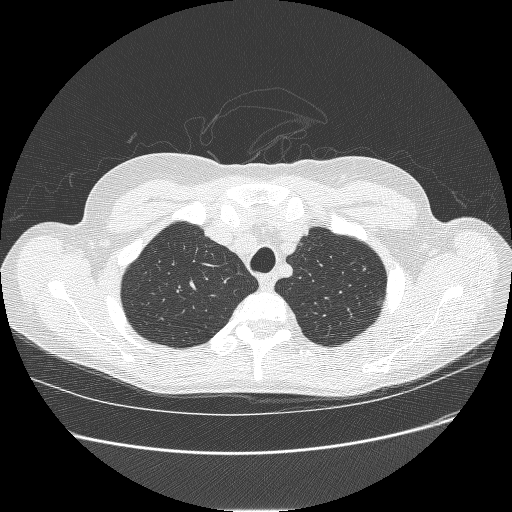
Chest CT, axial plane, 120 kVp, kernel BONE. Slice 210/238 from the bottom of the scan; thickness 1.25 mm; image width 360 mm.
Two pulmonary nodules on this slice, listed from the image's left to its right. (1) Pulmonary nodule at left=362, top=266, right=366, bottom=272 (box = that reader's outline on this slice), outlined by one of the four readers; longest diameter on this slice 4.7 mm. That reader's ratings, for the whole nodule: texture 3/5 (part-solid); margin 1/5 (indistinct); sphericity 4/5; calcification absent; internal structure soft tissue; subtlety 4/5; malignancy likelihood 3/5. (2) Pulmonary nodule at left=377, top=300, right=382, bottom=306 (box = that reader's outline on this slice), outlined by one of the four readers; longest diameter on this slice 4.4 mm. Ratings by that reader, for the whole nodule: texture 1/5 (non-solid); margin 1/5 (indistinct); sphericity 5/5 (round); calcification absent; internal structure soft tissue; subtlety 1/5; malignancy likelihood 3/5. Scale key (1–5): texture non-solid→solid, margin indistinct→circumscribed, sphericity linear→round, subtlety extremely subtle→obvious, malignancy likelihood highly unlikely→highly suspicious of cancer. Box edges are in pixels from the top-left corner of the image.